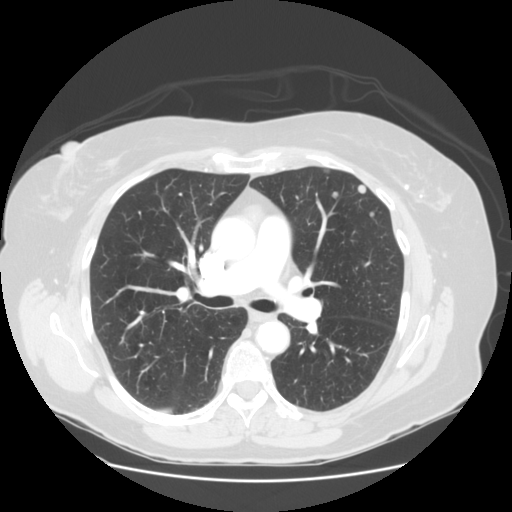
Slice 79/128 of a chest CT, counting up from the lowest; image width 380 mm, slice thickness 2.50 mm. Four pulmonary nodules are outlined on this slice; from the image's left to its right: (1) Pulmonary nodule, outlined by three of the four readers, one of them on this slice. Box on this slice left=323, top=169, right=330, bottom=173, the one reader's outline on this slice; longest diameter on this slice 6.0 mm. The readers' ratings, as ranges where they differ, for the whole nodule: texture from 3/5 (part-solid) to 5/5 (solid) across the three readers; margin from 2/5 to 5/5 (circumscribed) across the three readers; sphericity from 3/5 (ovoid) to 5/5 (round) across the three readers; calcification absent, all three readers agreeing; internal structure soft tissue from all three readers; subtlety rated between 3 and 4 out of 5 by the three readers; malignancy likelihood rated between 2 and 3 out of 5 by the three readers. (2) Pulmonary nodule, outlined by three of the four readers. Box on this slice left=331, top=192, right=339, bottom=199, the union of the readers' outlines on this slice; longest diameter on this slice 6.3 mm on average over the three outlines (5.8–7.0 mm). Ratings, by the readers' most common answer with dissent counted, for the whole nodule: texture 5/5 (solid) by two of three readers; the rest gave 3/5 (part-solid) (one); most readers (two of three) put margin at 5/5 (circumscribed), others 3/5 (one); sphericity 5/5 (round) by two of three readers; the rest gave 4/5 (one); calcification absent, all three readers agreeing; internal structure soft tissue from all three readers; most readers (two of three) put subtlety at 3/5, others 4/5 (one); malignancy likelihood 3/5 by two of three readers; the rest gave 2/5 (one). (3) Pulmonary nodule at left=358, top=184, right=366, bottom=194 (box = the union of the readers' outlines on this slice), outlined by all four readers; longest diameter on this slice 7.3–7.9 mm across the four outlines. The readers' ratings, as ranges where they differ, for the whole nodule: texture 5/5 (solid), all four readers agreeing; margin 5/5 (circumscribed), all four readers agreeing; sphericity from 3/5 (ovoid) to 5/5 (round) across the four readers; calcification absent from all four readers; internal structure soft tissue from all four readers; subtlety rated between 3 and 5 out of 5 by the four readers; malignancy likelihood rated between 2 and 3 out of 5 by the four readers. (4) Pulmonary nodule outlined by one of the four readers; box left=370, top=212, right=375, bottom=217 (that reader's outline on this slice); longest diameter on this slice 4.8 mm. That reader's ratings, for the whole nodule: texture 5/5 (solid); margin 5/5 (circumscribed); sphericity 5/5 (round); calcification absent; internal structure soft tissue; subtlety 3/5; malignancy likelihood 2/5. Scale key (1–5): texture non-solid→solid, margin indistinct→circumscribed, sphericity linear→round, subtlety extremely subtle→obvious, malignancy likelihood highly unlikely→highly suspicious of cancer. Box edges are in pixels from the top-left corner of the image.
Acquired at 120 kVp and reconstructed with the STANDARD kernel.